Axial slice 248 of 465 of a chest CT (slice 1 is the lowest), reconstructed with the STANDARD kernel at 120 kVp; 1.25 mm slice thickness and 300 mm image width.
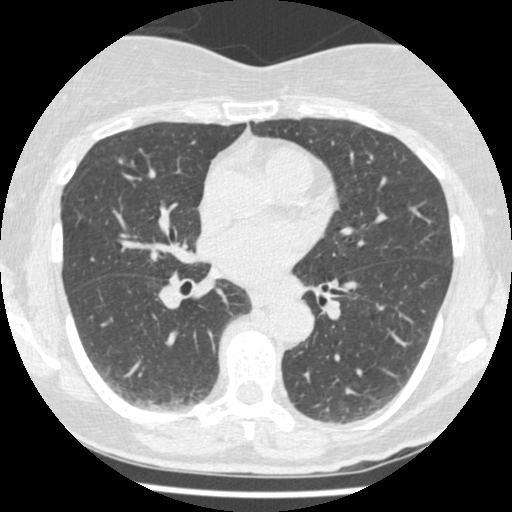
Pulmonary nodule outlined by two of the four readers; box left=117, top=154, right=127, bottom=166 (the union of the readers' outlines on this slice); longest diameter on this slice 6.1–6.8 mm across the two outlines. Ratings across the readers, for the whole nodule: texture 5/5 (solid) from both readers; margin from 4/5 to 5/5 (circumscribed) across the two readers; sphericity from 3/5 (ovoid) to 5/5 (round) across the two readers; calcification absent, both readers agreeing; internal structure soft tissue from both readers; subtlety 4/5 from both readers; malignancy likelihood 3/5, both readers agreeing. Scale key (1–5): texture non-solid→solid, margin indistinct→circumscribed, sphericity linear→round, subtlety extremely subtle→obvious, malignancy likelihood highly unlikely→highly suspicious of cancer. Box edges are in pixels from the top-left corner of the image.